Axial chest CT slice 174 of 238 (counted from the lowest slice); tube voltage 120 kVp, convolution kernel STANDARD; slices 1.25 mm thick, image width 320 mm.
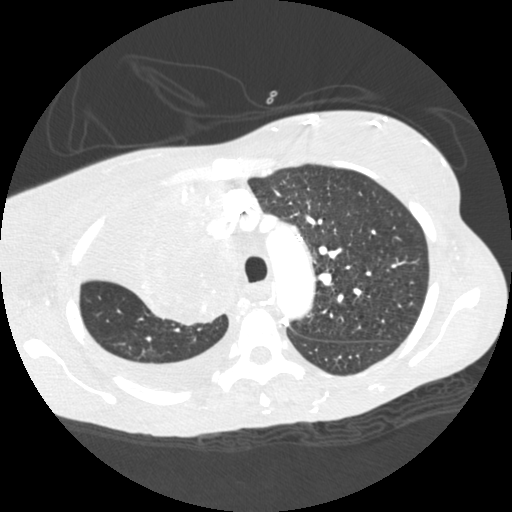
This slice carries no reader outline of a nodule 3 mm or larger.